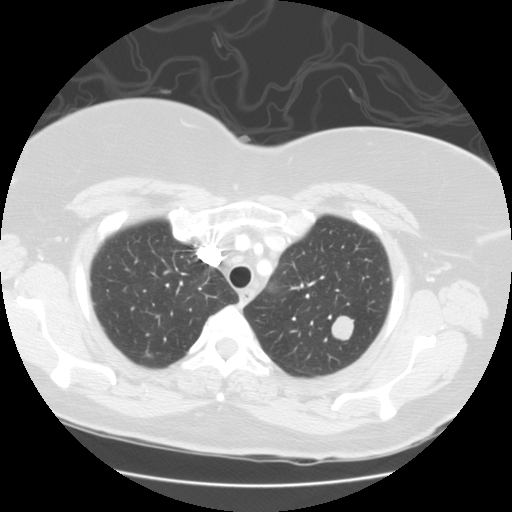
Axial chest CT slice 110 of 127 (counted from the lowest slice); 2.50 mm thick, image width 360 mm. Pulmonary nodule at left=330, top=315, right=356, bottom=342 (box = the union of the readers' outlines on this slice), outlined by all four readers; median longest diameter on this slice 19.9 mm (readers' outlines 18.9–21.3 mm). Median ratings and the readers' spread, for the whole nodule: texture 5/5 (solid) from all four readers; median margin 5/5 (circumscribed) (readers ranged 4/5 to 5/5 (circumscribed)); median sphericity 4.5/5 (readers ranged 4/5 to 5/5 (round)); calcification absent from all four readers; internal structure soft tissue from all four readers; subtlety 5/5 from all four readers; median malignancy likelihood 4.5/5 (readers ranged 2–5). Scale key (1–5): texture non-solid→solid, margin indistinct→circumscribed, sphericity linear→round, subtlety extremely subtle→obvious, malignancy likelihood highly unlikely→highly suspicious of cancer. Box edges are in pixels from the top-left corner of the image.
Acquired at 120 kVp and reconstructed with the STANDARD kernel.